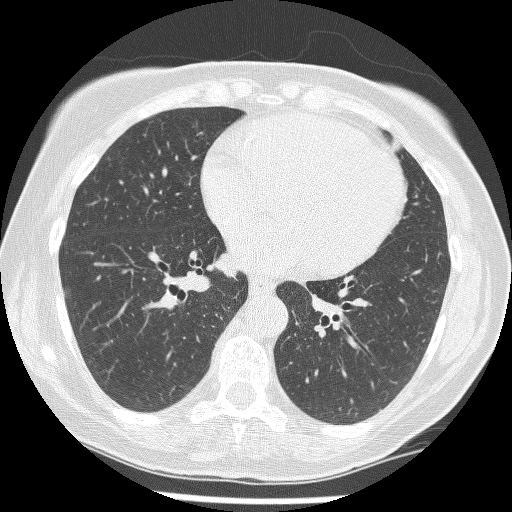
Axial chest CT slice 109 of 241 (counted from the lowest slice); 1.25 mm thick, image width 302 mm. Two pulmonary nodules on this slice, listed from the image's left to its right. (1) Pulmonary nodule outlined by two of the four readers; box left=63, top=285, right=73, bottom=303 (the union of the readers' outlines on this slice); longest diameter on this slice 9.7 mm on average over the two outlines (8.2–11.2 mm). Ratings, by the readers' most common answer with dissent counted, for the whole nodule: texture 1/5 (non-solid), both readers agreeing; margin split among the readers: 1/5 (indistinct) (one), 2/5 (one); sphericity split among the readers: 2/5 (one), 3/5 (ovoid) (one); calcification absent from both readers; internal structure soft tissue, both readers agreeing; subtlety split among the readers: 1/5 (one), 2/5 (one); malignancy likelihood 3/5 from both readers. (2) Pulmonary nodule outlined by two of the four readers, one of them on this slice; box left=86, top=357, right=92, bottom=366 (the one reader's outline on this slice); longest diameter on this slice 6.1 mm. Median ratings and the readers' spread, for the whole nodule: texture 1/5 (non-solid), both readers agreeing; margin 2/5 at the median of two readers, spread 1/5 (indistinct) to 3/5; sphericity 4/5, both readers agreeing; calcification absent from both readers; internal structure soft tissue from both readers; median subtlety 2/5 (readers ranged 1–3); malignancy likelihood 3/5, both readers agreeing. Scale key (1–5): texture non-solid→solid, margin indistinct→circumscribed, sphericity linear→round, subtlety extremely subtle→obvious, malignancy likelihood highly unlikely→highly suspicious of cancer. Box edges are in pixels from the top-left corner of the image.
Tube voltage 120 kVp; convolution kernel BONE.